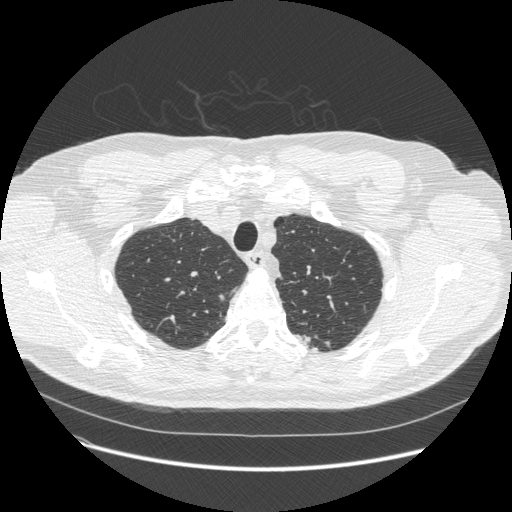
Chest CT, axial plane, 120 kVp, kernel STANDARD. Slice 444/541 from the bottom of the scan; thickness 1.25 mm; image width 400 mm.
Pulmonary nodule at left=219, top=294, right=225, bottom=302 (box = the union of the readers' outlines on this slice), outlined by all four readers; longest diameter on this slice 6.1 mm on average over the four outlines (5.5–6.4 mm). Ratings, by the readers' most common answer with dissent counted, for the whole nodule: most readers (three of four) put texture at 5/5 (solid), others 4/5 (one); margin 4/5 by three of four readers; the rest gave 2/5 (one); sphericity split among the readers: 3/5 (ovoid) (two), 4/5 (two); calcification absent, all four readers agreeing; internal structure soft tissue, all four readers agreeing; subtlety split among the readers: 2/5 (two), 5/5 (two); malignancy likelihood 3/5 by two of four readers; the rest gave 2/5 (one), 5/5 (one). Scale key (1–5): texture non-solid→solid, margin indistinct→circumscribed, sphericity linear→round, subtlety extremely subtle→obvious, malignancy likelihood highly unlikely→highly suspicious of cancer. Box edges are in pixels from the top-left corner of the image.